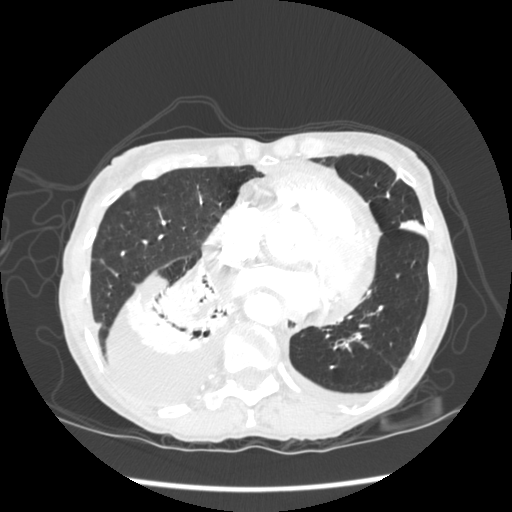
Axial slice 84 of 233 of a chest CT (slice 1 is the lowest), reconstructed with the STANDARD kernel at 120 kVp; 1.25 mm slice thickness and 340 mm image width.
Pulmonary nodule, outlined by two of the four readers. Box on this slice left=330, top=365, right=334, bottom=369, the union of the readers' outlines on this slice; longest diameter on this slice 3.1 mm on average over the two outlines (2.8–3.3 mm). The readers' prevailing ratings and who disagreed, for the whole nodule: texture 5/5 (solid) from both readers; margin 5/5 (circumscribed), both readers agreeing; sphericity split among the readers: 4/5 (one), 5/5 (round) (one); calcification split among the readers: absent (one), solid calcification (one); internal structure soft tissue, both readers agreeing; subtlety 3/5, both readers agreeing; malignancy likelihood split among the readers: 1/5 (one), 2/5 (one). Scale key (1–5): texture non-solid→solid, margin indistinct→circumscribed, sphericity linear→round, subtlety extremely subtle→obvious, malignancy likelihood highly unlikely→highly suspicious of cancer. Box edges are in pixels from the top-left corner of the image.